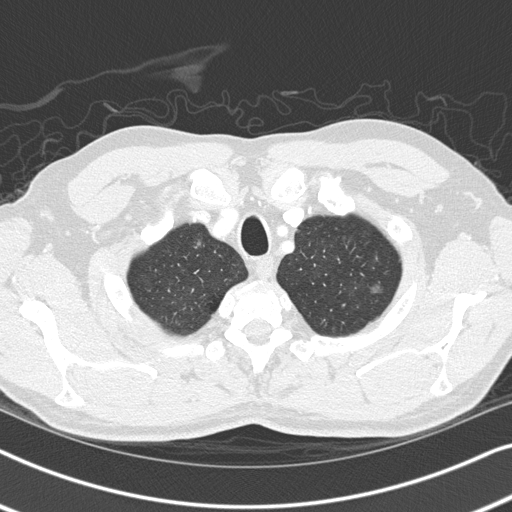
Axial slice 289 of 326 of a chest CT (slice 1 is the lowest), reconstructed with the B45f kernel at 120 kVp; 1.00 mm slice thickness and 330 mm image width.
Two pulmonary nodules are outlined on this slice; from the image's left to its right: (1) Pulmonary nodule outlined by three of the four readers, two of them on this slice; box left=197, top=240, right=201, bottom=247 (the union of the readers' outlines on this slice); longest diameter on this slice 4.1 mm on average over the two outlines (3.5–4.7 mm). Ratings, by the readers' most common answer with dissent counted, for the whole nodule: texture 3/5 (part-solid) by two of three readers; the rest gave 5/5 (solid) (one); margin split among the readers: 1/5 (indistinct) (one), 2/5 (one), 5/5 (circumscribed) (one); most readers (two of three) put sphericity at 4/5, others 5/5 (round) (one); calcification absent from all three readers; internal structure soft tissue, all three readers agreeing; subtlety 3/5, all three readers agreeing; most readers (two of three) put malignancy likelihood at 2/5, others 3/5 (one). (2) Pulmonary nodule outlined by all four readers; box left=365, top=282, right=384, bottom=294 (the union of the readers' outlines on this slice); longest diameter on this slice 8.2–12.5 mm across the four outlines. Ratings across the readers, for the whole nodule: texture from 1/5 (non-solid) to 4/5 across the four readers; margin from 1/5 (indistinct) to 5/5 (circumscribed) across the four readers; sphericity from 4/5 to 5/5 (round) across the four readers; calcification absent from all four readers; internal structure soft tissue from all four readers; subtlety rated between 1 and 4 out of 5 by the four readers; malignancy likelihood from 2/5 to 3/5 across the four readers. Scale key (1–5): texture non-solid→solid, margin indistinct→circumscribed, sphericity linear→round, subtlety extremely subtle→obvious, malignancy likelihood highly unlikely→highly suspicious of cancer. Box edges are in pixels from the top-left corner of the image.